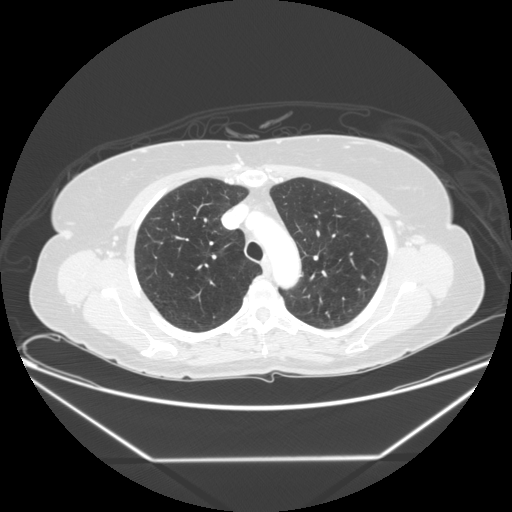
One axial slice (173 of 245, counting up from the lowest) of a chest CT acquired at 120 kVp with the STANDARD kernel; the image is 423 mm wide and the slice is 1.25 mm thick.
Pulmonary nodule at left=361, top=274, right=366, bottom=280 (box = the union of the readers' outlines on this slice), outlined by three of the four readers; median longest diameter on this slice 4.8 mm (readers' outlines 4.7–6.5 mm). Median ratings and the readers' spread, for the whole nodule: texture 5/5 (solid) from all three readers; margin 4/5 at the median of three readers, spread 4/5 to 5/5 (circumscribed); median sphericity 4/5 (readers ranged 3/5 (ovoid) to 5/5 (round)); calcification absent from all three readers; internal structure soft tissue from all three readers; subtlety 1/5 at the median of three readers, spread 1–3; median malignancy likelihood 2/5 (readers ranged 2–3). Scale key (1–5): texture non-solid→solid, margin indistinct→circumscribed, sphericity linear→round, subtlety extremely subtle→obvious, malignancy likelihood highly unlikely→highly suspicious of cancer. Box edges are in pixels from the top-left corner of the image.